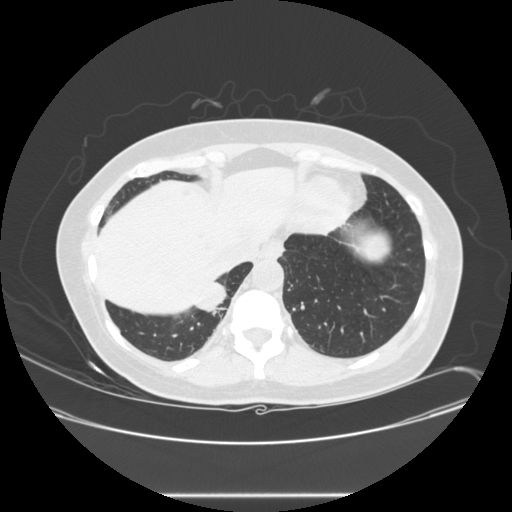
Slice 83/257 of a chest CT, counting up from the lowest; image width 400 mm, slice thickness 1.25 mm. Pulmonary nodule at left=194, top=282, right=227, bottom=312 (box = the union of the readers' outlines on this slice), outlined by three of the four readers; longest diameter on this slice 27.0 mm on average over the three outlines (24.5–29.1 mm). The readers' prevailing ratings and who disagreed, for the whole nodule: texture 5/5 (solid) from all three readers; margin 5/5 (circumscribed), all three readers agreeing; sphericity 4/5 from all three readers; calcification absent from all three readers; internal structure soft tissue, all three readers agreeing; subtlety 5/5 from all three readers; malignancy likelihood split among the readers: 2/5 (one), 4/5 (one), 5/5 (one). Scale key (1–5): texture non-solid→solid, margin indistinct→circumscribed, sphericity linear→round, subtlety extremely subtle→obvious, malignancy likelihood highly unlikely→highly suspicious of cancer. Box edges are in pixels from the top-left corner of the image.
Tube voltage 120 kVp; convolution kernel STANDARD.